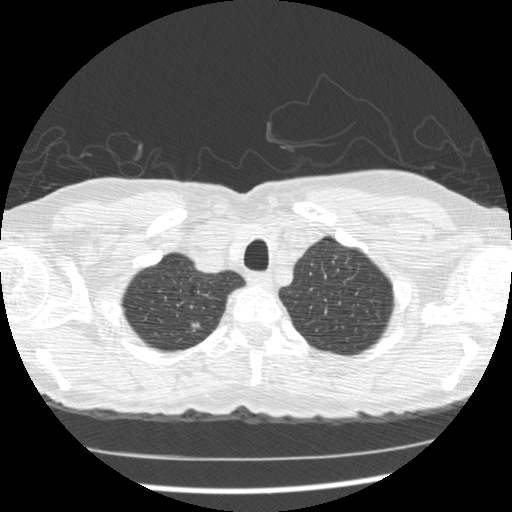
Axial slice 397 of 449 of a chest CT (slice 1 is the lowest), reconstructed with the STANDARD kernel at 120 kVp; 1.25 mm slice thickness and 320 mm image width.
Pulmonary nodule, outlined by two of the four readers. Box on this slice left=189, top=321, right=201, bottom=332, the union of the readers' outlines on this slice; longest diameter on this slice 7.9 mm on average over the two outlines (7.9 mm). Ratings, by the readers' most common answer with dissent counted, for the whole nodule: texture 3/5 (part-solid), both readers agreeing; margin split among the readers: 3/5 (one), 4/5 (one); sphericity split among the readers: 2/5 (one), 4/5 (one); calcification absent, both readers agreeing; internal structure split among the readers: soft tissue (one), air (one); subtlety 3/5 from both readers; malignancy likelihood split among the readers: 3/5 (one), 4/5 (one). Scale key (1–5): texture non-solid→solid, margin indistinct→circumscribed, sphericity linear→round, subtlety extremely subtle→obvious, malignancy likelihood highly unlikely→highly suspicious of cancer. Box edges are in pixels from the top-left corner of the image.